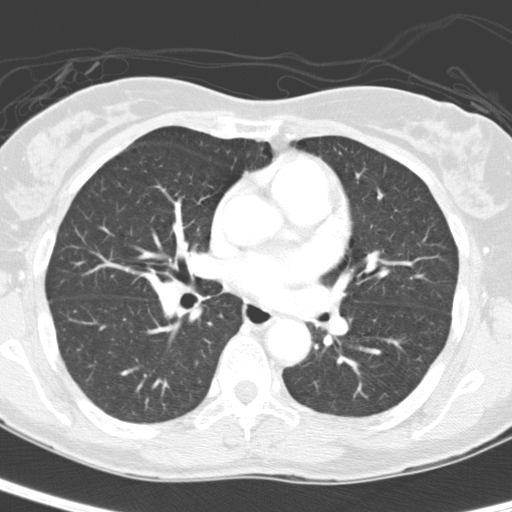
Axial slice 228 of 350 of a chest CT (slice 1 is the lowest), reconstructed with the D kernel at 120 kVp; 2.00 mm slice thickness and 278 mm image width.
This slice carries no reader outline of a nodule 3 mm or larger.